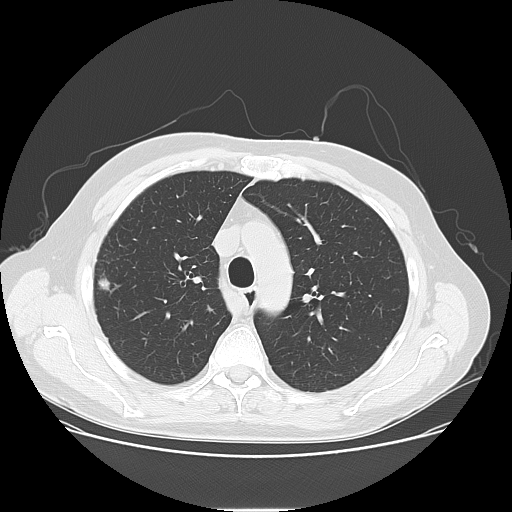
Axial slice 101 of 141 of a chest CT (slice 1 is the lowest), reconstructed with the LUNG kernel at 120 kVp; 2.50 mm slice thickness and 390 mm image width.
Pulmonary nodule, outlined by all four readers. Box on this slice left=97, top=276, right=111, bottom=291, the union of the readers' outlines on this slice; median longest diameter on this slice 11.1 mm (readers' outlines 10.2–12.7 mm). Ratings, median across the readers with their spread, for the whole nodule: texture 5/5 (solid), all four readers agreeing; margin 4.5/5 at the median of four readers, spread 4/5 to 5/5 (circumscribed); median sphericity 4.5/5 (readers ranged 4/5 to 5/5 (round)); calcification absent from all four readers; internal structure soft tissue, all four readers agreeing; subtlety 5/5, all four readers agreeing; median malignancy likelihood 4.5/5 (readers ranged 3–5). Scale key (1–5): texture non-solid→solid, margin indistinct→circumscribed, sphericity linear→round, subtlety extremely subtle→obvious, malignancy likelihood highly unlikely→highly suspicious of cancer. Box edges are in pixels from the top-left corner of the image.